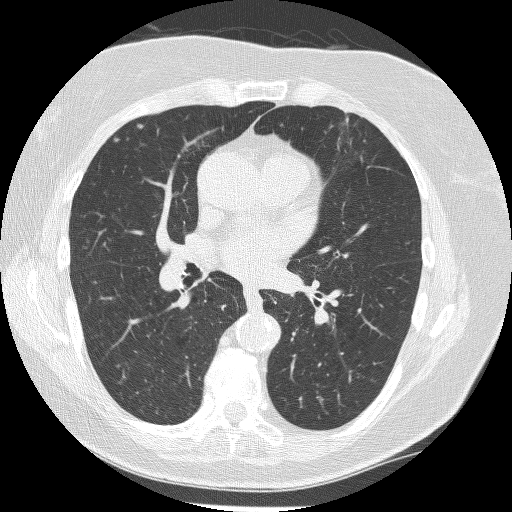
One axial slice (135 of 240, counting up from the lowest) of a chest CT acquired at 120 kVp with the BONE kernel; the image is 309 mm wide and the slice is 1.25 mm thick.
Pulmonary nodule at left=136, top=122, right=143, bottom=129 (box = the union of the readers' outlines on this slice), outlined by two of the four readers; longest diameter on this slice 5.0 mm on average over the two outlines (4.4–5.6 mm). The readers' prevailing ratings and who disagreed, for the whole nodule: texture split among the readers: 3/5 (part-solid) (one), 5/5 (solid) (one); margin split among the readers: 3/5 (one), 5/5 (circumscribed) (one); sphericity split among the readers: 3/5 (ovoid) (one), 4/5 (one); calcification absent from both readers; internal structure soft tissue from both readers; subtlety split among the readers: 3/5 (one), 4/5 (one); malignancy likelihood split among the readers: 1/5 (one), 3/5 (one). Scale key (1–5): texture non-solid→solid, margin indistinct→circumscribed, sphericity linear→round, subtlety extremely subtle→obvious, malignancy likelihood highly unlikely→highly suspicious of cancer. Box edges are in pixels from the top-left corner of the image.